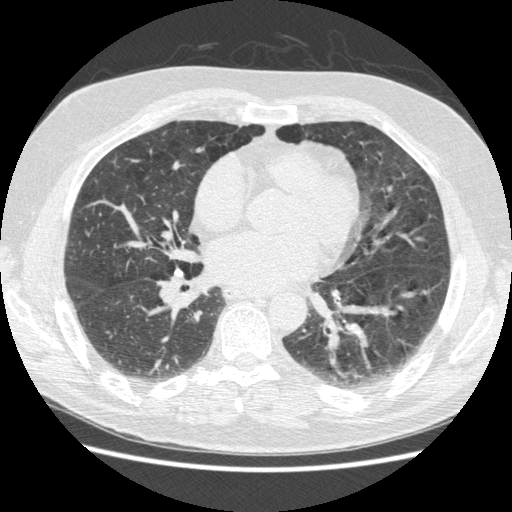
Chest CT, axial plane, 120 kVp, kernel STANDARD. Slice 196/471 from the bottom of the scan; thickness 1.25 mm; image width 360 mm.
None of the four readers outlined a nodule of 3 mm or more on this slice.